Chest CT, axial plane, 120 kVp, kernel D. Slice 229/321 from the bottom of the scan; thickness 2.00 mm; image width 285 mm.
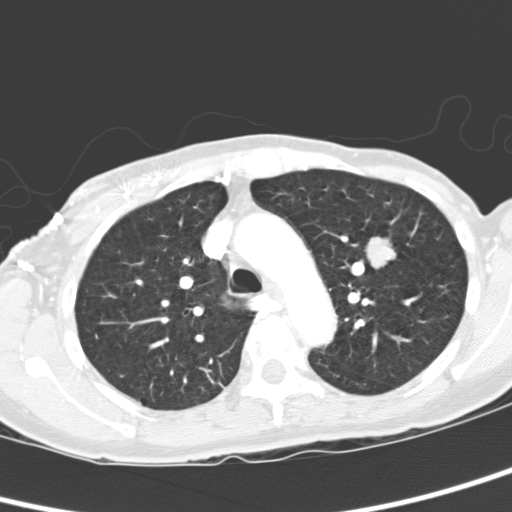
Pulmonary nodule outlined by all four readers; box left=363, top=236, right=397, bottom=271 (the union of the readers' outlines on this slice); longest diameter on this slice 19.1 mm on average over the four outlines (17.7–20.6 mm). The readers' prevailing ratings and who disagreed, for the whole nodule: texture 5/5 (solid), all four readers agreeing; margin 5/5 (circumscribed), all four readers agreeing; sphericity split among the readers: 4/5 (two), 5/5 (round) (two); calcification absent, all four readers agreeing; internal structure soft tissue from all four readers; subtlety 5/5, all four readers agreeing; malignancy likelihood 5/5 by two of four readers; the rest gave 2/5 (one), 3/5 (one). Scale key (1–5): texture non-solid→solid, margin indistinct→circumscribed, sphericity linear→round, subtlety extremely subtle→obvious, malignancy likelihood highly unlikely→highly suspicious of cancer. Box edges are in pixels from the top-left corner of the image.